Chest CT, axial plane, 120 kVp, kernel B70f. Slice 255/345 from the bottom of the scan; thickness 2.00 mm; image width 277 mm.
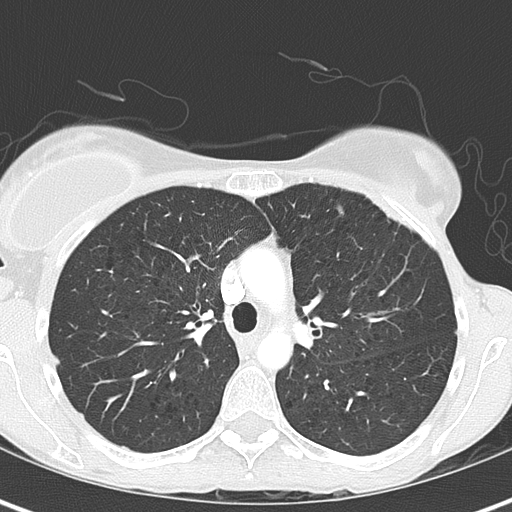
This slice carries no reader outline of a nodule 3 mm or larger.